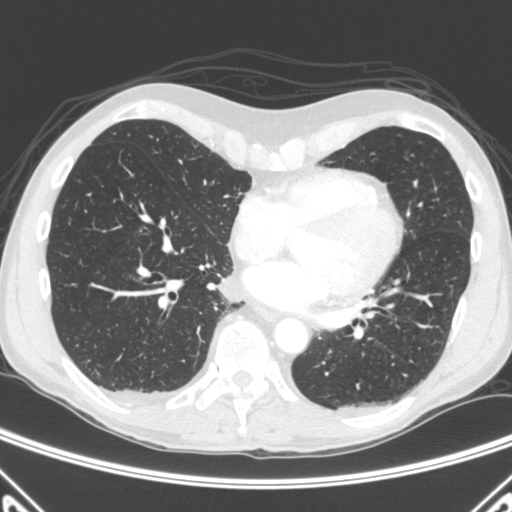
Slice 167/445 of a chest CT, counting up from the lowest; image width 346 mm, slice thickness 1.50 mm. Pulmonary nodule, outlined by all four readers, one of them on this slice. Box on this slice left=68, top=217, right=72, bottom=221, the one reader's outline on this slice; longest diameter on this slice 3.8 mm. Ratings, median across the readers with their spread, for the whole nodule: texture 5/5 (solid) at the median of four readers, spread 1/5 (non-solid) to 5/5 (solid); margin 4.5/5 at the median of four readers, spread 4/5 to 5/5 (circumscribed); sphericity 4/5, all four readers agreeing; calcification absent from all four readers; internal structure soft tissue, all four readers agreeing; subtlety 5/5, all four readers agreeing; median malignancy likelihood 3/5 (readers ranged 3–4). Scale key (1–5): texture non-solid→solid, margin indistinct→circumscribed, sphericity linear→round, subtlety extremely subtle→obvious, malignancy likelihood highly unlikely→highly suspicious of cancer. Box edges are in pixels from the top-left corner of the image.
Acquired at 120 kVp and reconstructed with the C kernel.